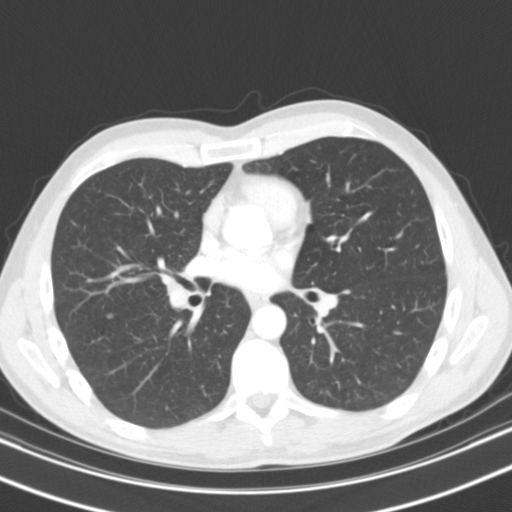
Chest CT, axial plane, 130 kVp, kernel B31s. Slice 61/119 from the bottom of the scan; thickness 3.00 mm; image width 333 mm.
Pulmonary nodule at left=106, top=313, right=114, bottom=319 (box = the union of the readers' outlines on this slice), outlined by three of the four readers; longest diameter on this slice 4.8 mm on average over the three outlines (4.1–5.6 mm). The readers' prevailing ratings and who disagreed, for the whole nodule: texture split among the readers: 1/5 (non-solid) (one), 3/5 (part-solid) (one), 5/5 (solid) (one); margin split among the readers: 2/5 (one), 3/5 (one), 4/5 (one); sphericity 3/5 (ovoid) by two of three readers; the rest gave 5/5 (round) (one); calcification absent from all three readers; internal structure soft tissue, all three readers agreeing; subtlety split among the readers: 1/5 (one), 2/5 (one), 4/5 (one); most readers (two of three) put malignancy likelihood at 2/5, others 3/5 (one). Scale key (1–5): texture non-solid→solid, margin indistinct→circumscribed, sphericity linear→round, subtlety extremely subtle→obvious, malignancy likelihood highly unlikely→highly suspicious of cancer. Box edges are in pixels from the top-left corner of the image.